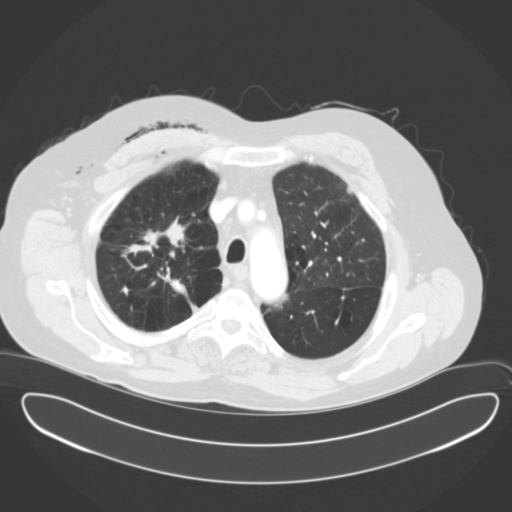
Chest CT, axial plane, 120 kVp, kernel B31f. Slice 128/153 from the bottom of the scan; thickness 3.00 mm; image width 428 mm.
Pulmonary nodule at left=346, top=187, right=352, bottom=194 (box = the union of the readers' outlines on this slice), outlined by three of the four readers; longest diameter on this slice 6.1 mm on average over the three outlines (3.5–7.7 mm). Ratings, by the readers' most common answer with dissent counted, for the whole nodule: most readers (two of three) put texture at 5/5 (solid), others 4/5 (one); margin split among the readers: 2/5 (one), 3/5 (one), 4/5 (one); most readers (two of three) put sphericity at 2/5, others 3/5 (ovoid) (one); calcification absent, all three readers agreeing; internal structure soft tissue, all three readers agreeing; most readers (two of three) put subtlety at 4/5, others 5/5 (one); most readers (two of three) put malignancy likelihood at 2/5, others 3/5 (one). Scale key (1–5): texture non-solid→solid, margin indistinct→circumscribed, sphericity linear→round, subtlety extremely subtle→obvious, malignancy likelihood highly unlikely→highly suspicious of cancer. Box edges are in pixels from the top-left corner of the image.